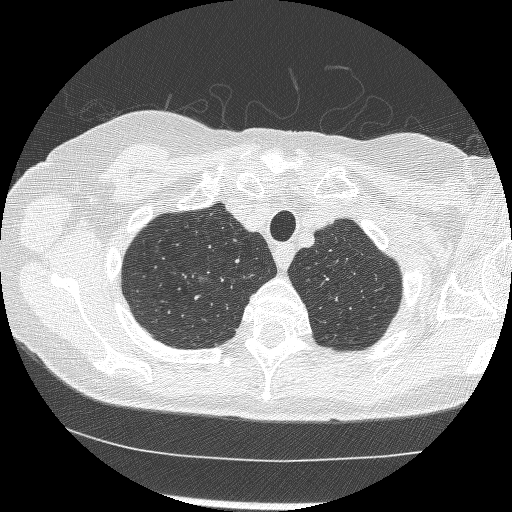
Axial slice 213 of 246 of a chest CT (slice 1 is the lowest), reconstructed with the BONE kernel at 120 kVp; 1.25 mm slice thickness and 300 mm image width.
Pulmonary nodule outlined by all four readers, one of them on this slice; box left=200, top=277, right=204, bottom=280 (the one reader's outline on this slice); longest diameter on this slice 2.6 mm. Median ratings and the readers' spread, for the whole nodule: texture 4.5/5 at the median of four readers, spread 3/5 (part-solid) to 5/5 (solid); margin 2.5/5 at the median of four readers, spread 1/5 (indistinct) to 3/5; median sphericity 2/5 (readers ranged 2/5 to 3/5 (ovoid)); calcification absent from all four readers; internal structure soft tissue, all four readers agreeing; median subtlety 3.5/5 (readers ranged 3–5); malignancy likelihood 4/5 at the median of four readers, spread 3–5. Scale key (1–5): texture non-solid→solid, margin indistinct→circumscribed, sphericity linear→round, subtlety extremely subtle→obvious, malignancy likelihood highly unlikely→highly suspicious of cancer. Box edges are in pixels from the top-left corner of the image.